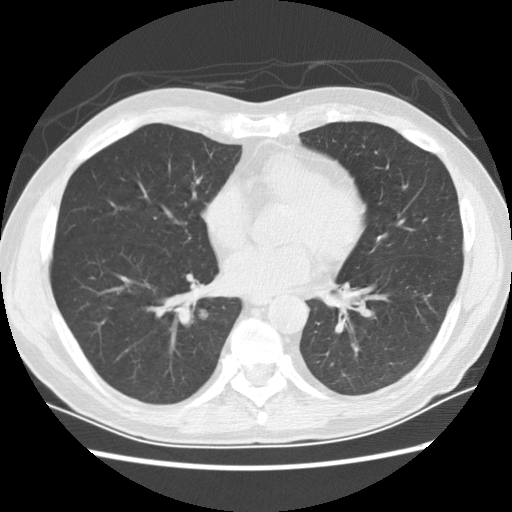
Axial chest CT slice 64 of 154 (counted from the lowest slice); tube voltage 120 kVp, convolution kernel STANDARD; slices 2.50 mm thick, image width 350 mm.
Pulmonary nodule outlined by all four readers; box left=198, top=308, right=209, bottom=320 (the union of the readers' outlines on this slice); median longest diameter on this slice 8.5 mm (readers' outlines 7.0–8.9 mm). Ratings, median across the readers with their spread, for the whole nodule: median texture 2/5 (readers ranged 1/5 (non-solid) to 3/5 (part-solid)); margin 2/5 at the median of four readers, spread 2/5 to 4/5; median sphericity 4.5/5 (readers ranged 4/5 to 5/5 (round)); calcification absent, all four readers agreeing; internal structure soft tissue, all four readers agreeing; subtlety 3.5/5 at the median of four readers, spread 2–5; malignancy likelihood 3.5/5 at the median of four readers, spread 2–5. Scale key (1–5): texture non-solid→solid, margin indistinct→circumscribed, sphericity linear→round, subtlety extremely subtle→obvious, malignancy likelihood highly unlikely→highly suspicious of cancer. Box edges are in pixels from the top-left corner of the image.